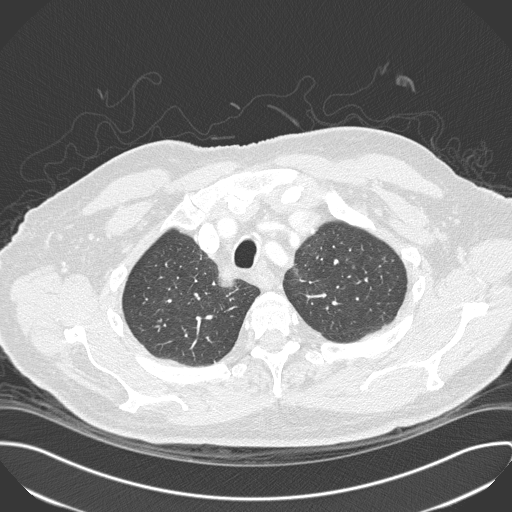
Chest CT, axial plane, 120 kVp, kernel B45f. Slice 267/330 from the bottom of the scan; thickness 1.00 mm; image width 390 mm.
Pulmonary nodule outlined by all four readers, one of them on this slice; box left=165, top=292, right=169, bottom=299 (the one reader's outline on this slice); longest diameter on this slice 6.1 mm. The readers' prevailing ratings and who disagreed, for the whole nodule: most readers (three of four) put texture at 1/5 (non-solid), others 2/5 (one); margin 2/5 by two of four readers; the rest gave 1/5 (indistinct) (one), 4/5 (one); sphericity 4/5 by two of four readers; the rest gave 3/5 (ovoid) (one), 5/5 (round) (one); calcification absent from all four readers; internal structure soft tissue from all four readers; subtlety 3/5 by two of four readers; the rest gave 1/5 (one), 4/5 (one); malignancy likelihood 4/5 by two of four readers; the rest gave 2/5 (one), 3/5 (one). Scale key (1–5): texture non-solid→solid, margin indistinct→circumscribed, sphericity linear→round, subtlety extremely subtle→obvious, malignancy likelihood highly unlikely→highly suspicious of cancer. Box edges are in pixels from the top-left corner of the image.